One axial slice (144 of 381, counting up from the lowest) of a chest CT acquired at 120 kVp with the STANDARD kernel; the image is 320 mm wide and the slice is 1.25 mm thick.
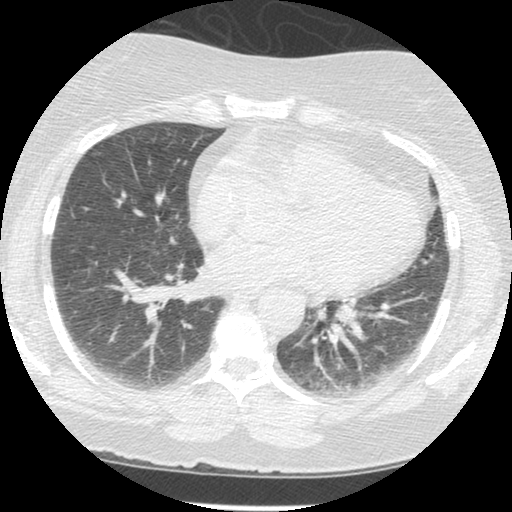
Pulmonary nodule, outlined by three of the four readers, one of them on this slice. Box on this slice left=93, top=152, right=100, bottom=155, the one reader's outline on this slice; longest diameter on this slice 4.6 mm. Ratings, by the readers' most common answer with dissent counted, for the whole nodule: most readers (two of three) put texture at 5/5 (solid), others 1/5 (non-solid) (one); margin split among the readers: 3/5 (one), 4/5 (one), 5/5 (circumscribed) (one); sphericity 5/5 (round) by two of three readers; the rest gave 3/5 (ovoid) (one); calcification absent from all three readers; internal structure soft tissue, all three readers agreeing; subtlety 3/5 by two of three readers; the rest gave 5/5 (one); malignancy likelihood 3/5 by two of three readers; the rest gave 2/5 (one). Scale key (1–5): texture non-solid→solid, margin indistinct→circumscribed, sphericity linear→round, subtlety extremely subtle→obvious, malignancy likelihood highly unlikely→highly suspicious of cancer. Box edges are in pixels from the top-left corner of the image.